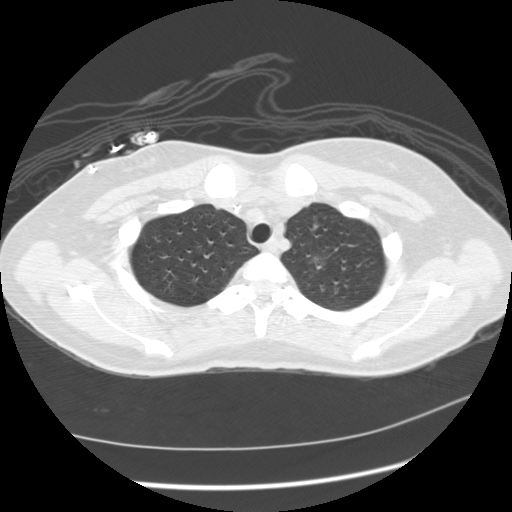
Axial chest CT slice 170 of 209 (counted from the lowest slice); 1.25 mm thick, image width 355 mm. Pulmonary nodule at left=307, top=254, right=329, bottom=271 (box = the one reader's outline on this slice), outlined by all four readers, one of them on this slice; longest diameter on this slice 15.5 mm. Ratings, by the readers' most common answer with dissent counted, for the whole nodule: most readers (three of four) put texture at 4/5, others 5/5 (solid) (one); margin split among the readers: 3/5 (two), 4/5 (two); sphericity split among the readers: 2/5 (one), 3/5 (ovoid) (one), 4/5 (one), 5/5 (round) (one); calcification absent from all four readers; internal structure soft tissue from all four readers; subtlety 5/5, all four readers agreeing; malignancy likelihood 5/5 by two of four readers; the rest gave 3/5 (one), 4/5 (one). Scale key (1–5): texture non-solid→solid, margin indistinct→circumscribed, sphericity linear→round, subtlety extremely subtle→obvious, malignancy likelihood highly unlikely→highly suspicious of cancer. Box edges are in pixels from the top-left corner of the image.
Acquired at 120 kVp and reconstructed with the STANDARD kernel.